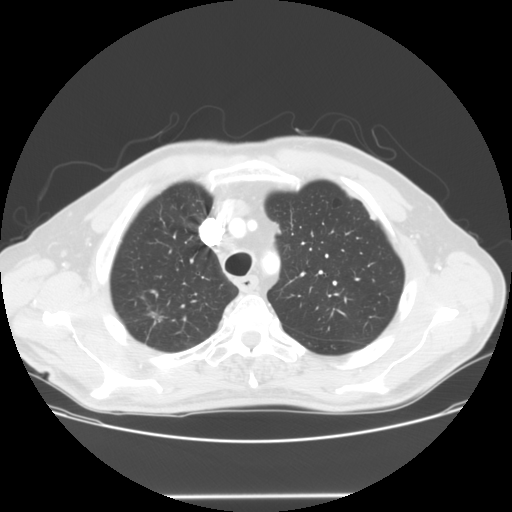
Axial chest CT slice 103 of 128 (counted from the lowest slice); tube voltage 120 kVp, convolution kernel STANDARD; slices 2.50 mm thick, image width 380 mm.
Pulmonary nodule outlined by all four readers, two of them on this slice; box left=145, top=311, right=165, bottom=325 (the union of the readers' outlines on this slice); longest diameter on this slice 4.0–15.1 mm across the two outlines. The readers' ratings, as ranges where they differ, for the whole nodule: texture from 4/5 to 5/5 (solid) across the four readers; margin from 3/5 to 4/5 across the four readers; sphericity from 2/5 to 5/5 (round) across the four readers; calcification: absent (three), central calcification (one); internal structure soft tissue from all four readers; subtlety rated between 4 and 5 out of 5 by the four readers; malignancy likelihood 2–5/5 (the readers disagree). Scale key (1–5): texture non-solid→solid, margin indistinct→circumscribed, sphericity linear→round, subtlety extremely subtle→obvious, malignancy likelihood highly unlikely→highly suspicious of cancer. Box edges are in pixels from the top-left corner of the image.